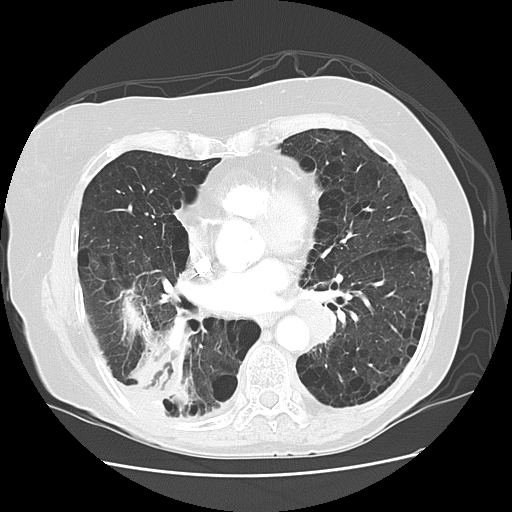
One axial slice (58 of 125, counting up from the lowest) of a chest CT acquired at 120 kVp with the LUNG kernel; the image is 360 mm wide and the slice is 2.50 mm thick.
Pulmonary nodule, outlined by one of the four readers. Box on this slice left=294, top=301, right=333, bottom=350, that reader's outline on this slice; longest diameter on this slice 34.7 mm. Ratings by that reader, for the whole nodule: texture 5/5 (solid); margin 5/5 (circumscribed); sphericity 5/5 (round); calcification absent; internal structure soft tissue; subtlety 3/5; malignancy likelihood 2/5. Scale key (1–5): texture non-solid→solid, margin indistinct→circumscribed, sphericity linear→round, subtlety extremely subtle→obvious, malignancy likelihood highly unlikely→highly suspicious of cancer. Box edges are in pixels from the top-left corner of the image.